One axial slice (196 of 350, counting up from the lowest) of a chest CT acquired at 120 kVp with the C kernel; the image is 371 mm wide and the slice is 1.50 mm thick.
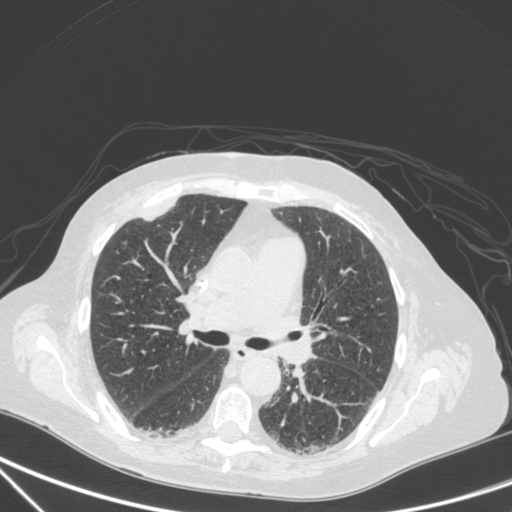
Pulmonary nodule outlined by one of the four readers; box left=143, top=203, right=175, bottom=221 (that reader's outline on this slice); longest diameter on this slice 25.6 mm. Ratings by that reader, for the whole nodule: texture 5/5 (solid); margin 4/5; sphericity 2/5; calcification absent; internal structure soft tissue; subtlety 5/5; malignancy likelihood 4/5. Scale key (1–5): texture non-solid→solid, margin indistinct→circumscribed, sphericity linear→round, subtlety extremely subtle→obvious, malignancy likelihood highly unlikely→highly suspicious of cancer. Box edges are in pixels from the top-left corner of the image.